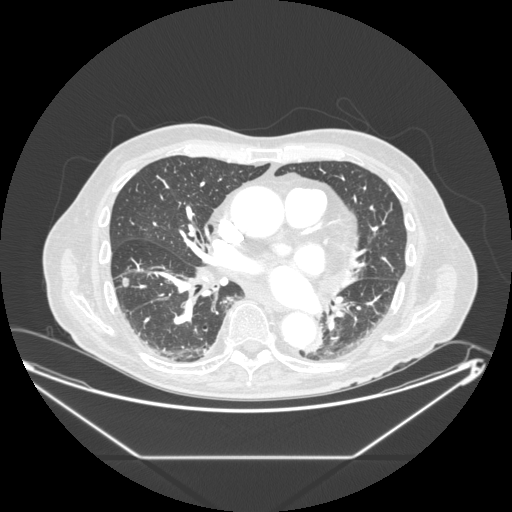
One axial slice (87 of 214, counting up from the lowest) of a chest CT acquired at 120 kVp with the STANDARD kernel; the image is 450 mm wide and the slice is 1.25 mm thick.
Pulmonary nodule at left=121, top=277, right=130, bottom=288 (box = the union of the readers' outlines on this slice), outlined by all four readers; the four outlines give a longest diameter on this slice between 8.7 and 10.6 mm. The readers' ratings, as ranges where they differ, for the whole nodule: texture from 4/5 to 5/5 (solid) across the four readers; margin from 2/5 to 5/5 (circumscribed) across the four readers; sphericity from 4/5 to 5/5 (round) across the four readers; calcification absent, all four readers agreeing; internal structure soft tissue from all four readers; subtlety from 4/5 to 5/5 across the four readers; malignancy likelihood rated between 3 and 5 out of 5 by the four readers. Scale key (1–5): texture non-solid→solid, margin indistinct→circumscribed, sphericity linear→round, subtlety extremely subtle→obvious, malignancy likelihood highly unlikely→highly suspicious of cancer. Box edges are in pixels from the top-left corner of the image.